One axial slice (169 of 209, counting up from the lowest) of a chest CT acquired at 120 kVp with the B30f kernel; the image is 320 mm wide and the slice is 2.00 mm thick.
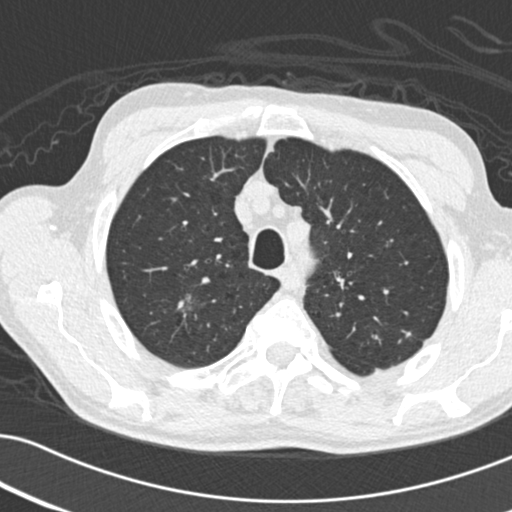
Pulmonary nodule at left=176, top=294, right=195, bottom=312 (box = the union of the readers' outlines on this slice), outlined by two of the four readers; longest diameter on this slice 13.1 mm on average over the two outlines (12.1–14.2 mm). Ratings, by the readers' most common answer with dissent counted, for the whole nodule: texture split among the readers: 1/5 (non-solid) (one), 3/5 (part-solid) (one); margin split among the readers: 2/5 (one), 4/5 (one); sphericity split among the readers: 2/5 (one), 4/5 (one); calcification absent from both readers; internal structure soft tissue, both readers agreeing; subtlety split among the readers: 3/5 (one), 5/5 (one); malignancy likelihood split among the readers: 3/5 (one), 5/5 (one). Scale key (1–5): texture non-solid→solid, margin indistinct→circumscribed, sphericity linear→round, subtlety extremely subtle→obvious, malignancy likelihood highly unlikely→highly suspicious of cancer. Box edges are in pixels from the top-left corner of the image.